One axial slice (73 of 109, counting up from the lowest) of a chest CT acquired at 120 kVp with the LUNG kernel; the image is 340 mm wide and the slice is 2.50 mm thick.
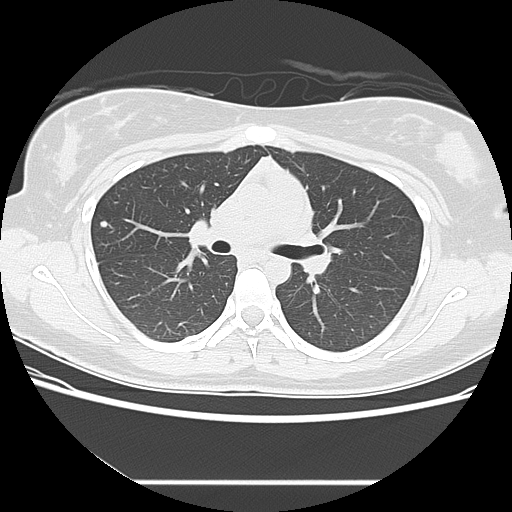
Pulmonary nodule, outlined by all four readers. Box on this slice left=99, top=220, right=108, bottom=228, the union of the readers' outlines on this slice; median longest diameter on this slice 6.0 mm (readers' outlines 5.2–6.5 mm). Median ratings and the readers' spread, for the whole nodule: texture 5/5 (solid) from all four readers; margin 5/5 (circumscribed) at the median of four readers, spread 4/5 to 5/5 (circumscribed); sphericity 4.5/5 at the median of four readers, spread 4/5 to 5/5 (round); calcification absent from all four readers; internal structure soft tissue from all four readers; median subtlety 4/5 (readers ranged 3–5); median malignancy likelihood 3/5 (readers ranged 2–3). Scale key (1–5): texture non-solid→solid, margin indistinct→circumscribed, sphericity linear→round, subtlety extremely subtle→obvious, malignancy likelihood highly unlikely→highly suspicious of cancer. Box edges are in pixels from the top-left corner of the image.